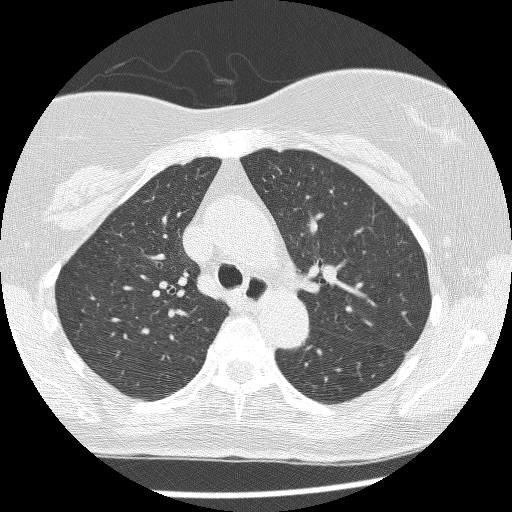
Chest CT, axial plane, 120 kVp, kernel BONE. Slice 176/253 from the bottom of the scan; thickness 1.25 mm; image width 308 mm.
No nodule of 3 mm or larger was outlined by any of the four readers on this slice.